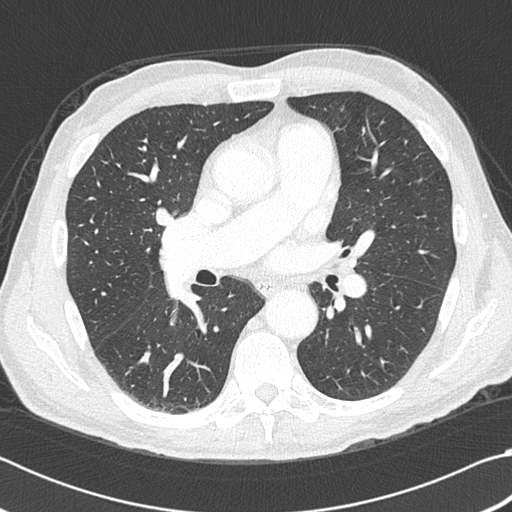
Slice 223/383 of a chest CT, counting up from the lowest; image width 340 mm, slice thickness 1.00 mm. Pulmonary nodule outlined by all four readers, one of them on this slice; box left=362, top=127, right=366, bottom=135 (the one reader's outline on this slice); longest diameter on this slice 5.7 mm. Ratings, median across the readers with their spread, for the whole nodule: texture 5/5 (solid), all four readers agreeing; margin 5/5 (circumscribed) at the median of four readers, spread 4/5 to 5/5 (circumscribed); sphericity 4.5/5 at the median of four readers, spread 3/5 (ovoid) to 5/5 (round); calcification absent, all four readers agreeing; internal structure soft tissue from all four readers; median subtlety 5/5 (readers ranged 4–5); median malignancy likelihood 2.5/5 (readers ranged 2–5). Scale key (1–5): texture non-solid→solid, margin indistinct→circumscribed, sphericity linear→round, subtlety extremely subtle→obvious, malignancy likelihood highly unlikely→highly suspicious of cancer. Box edges are in pixels from the top-left corner of the image.
Scan settings: 120 kVp, B45f reconstruction kernel.